Chest CT, axial plane, 120 kVp, kernel B45f. Slice 191/278 from the bottom of the scan; thickness 1.00 mm; image width 290 mm.
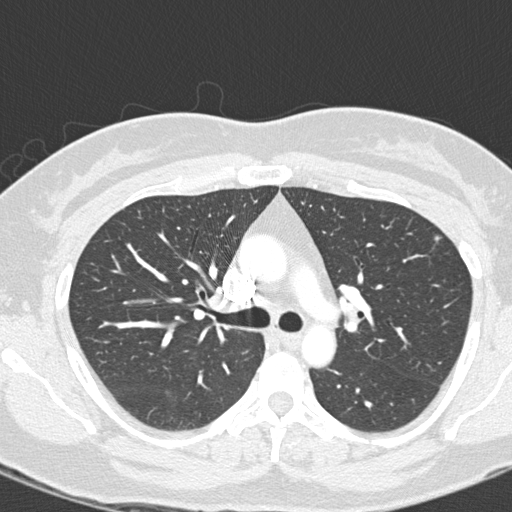
Pulmonary nodule outlined by three of the four readers; box left=433, top=234, right=442, bottom=242 (the union of the readers' outlines on this slice); the three outlines give a longest diameter on this slice between 3.1 and 5.1 mm. The readers' ratings, as ranges where they differ, for the whole nodule: texture from 1/5 (non-solid) to 5/5 (solid) across the three readers; margin from 1/5 (indistinct) to 5/5 (circumscribed) across the three readers; sphericity from 3/5 (ovoid) to 5/5 (round) across the three readers; calcification: absent (two), solid calcification (one); internal structure soft tissue from all three readers; subtlety rated between 1 and 5 out of 5 by the three readers; malignancy likelihood from 1/5 to 4/5 across the three readers. Scale key (1–5): texture non-solid→solid, margin indistinct→circumscribed, sphericity linear→round, subtlety extremely subtle→obvious, malignancy likelihood highly unlikely→highly suspicious of cancer. Box edges are in pixels from the top-left corner of the image.